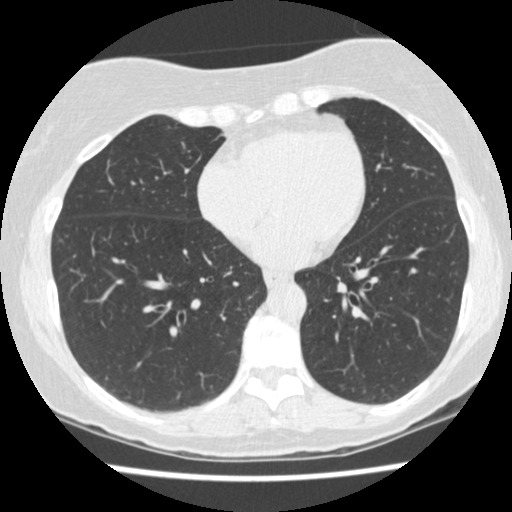
Axial chest CT slice 171 of 458 (counted from the lowest slice); tube voltage 120 kVp, convolution kernel STANDARD; slices 1.25 mm thick, image width 300 mm.
No nodule 3 mm or larger was outlined here by any reader.